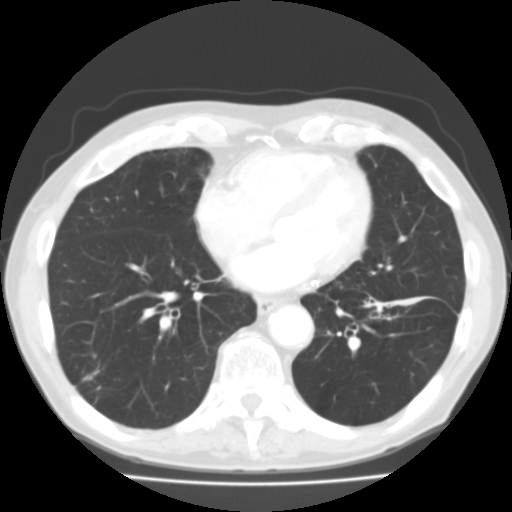
Axial chest CT slice 53 of 129 (counted from the lowest slice); tube voltage 135 kVp, convolution kernel FC01; slices 3.00 mm thick, image width 339 mm.
Pulmonary nodule outlined by two of the four readers; box left=81, top=369, right=100, bottom=384 (the union of the readers' outlines on this slice); longest diameter on this slice 10.1–16.0 mm across the two outlines. The readers' ratings, as ranges where they differ, for the whole nodule: texture from 3/5 (part-solid) to 4/5 across the two readers; margin from 1/5 (indistinct) to 4/5 across the two readers; sphericity from 3/5 (ovoid) to 5/5 (round) across the two readers; calcification absent, both readers agreeing; internal structure soft tissue, both readers agreeing; subtlety 5/5, both readers agreeing; malignancy likelihood 3–4/5 (the readers disagree). Scale key (1–5): texture non-solid→solid, margin indistinct→circumscribed, sphericity linear→round, subtlety extremely subtle→obvious, malignancy likelihood highly unlikely→highly suspicious of cancer. Box edges are in pixels from the top-left corner of the image.